Axial chest CT slice 259 of 347 (counted from the lowest slice); tube voltage 120 kVp, convolution kernel B45f; slices 1.00 mm thick, image width 320 mm.
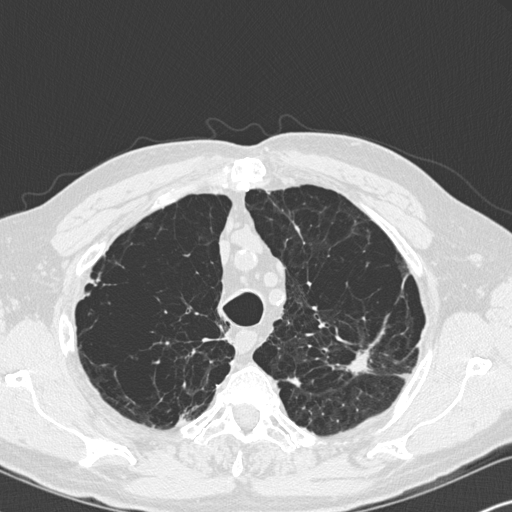
Two pulmonary nodules on this slice, listed from the image's left to its right. (1) Pulmonary nodule at left=286, top=377, right=301, bottom=387 (box = the union of the readers' outlines on this slice), outlined by two of the four readers; median longest diameter on this slice 9.6 mm (readers' outlines 9.0–10.1 mm). Median ratings and the readers' spread, for the whole nodule: texture 5/5 (solid) from both readers; median margin 3/5 (readers ranged 2/5 to 4/5); median sphericity 3/5 (ovoid) (readers ranged 2/5 to 4/5); calcification absent, both readers agreeing; internal structure soft tissue, both readers agreeing; median subtlety 4.5/5 (readers ranged 4–5); malignancy likelihood 3/5 from both readers. (2) Pulmonary nodule at left=345, top=349, right=372, bottom=376 (box = that reader's outline on this slice), outlined by one of the four readers; longest diameter on this slice 19.5 mm. That reader's ratings, for the whole nodule: texture 5/5 (solid); margin 4/5; sphericity 3/5 (ovoid); calcification absent; internal structure soft tissue; subtlety 5/5; malignancy likelihood 4/5. Scale key (1–5): texture non-solid→solid, margin indistinct→circumscribed, sphericity linear→round, subtlety extremely subtle→obvious, malignancy likelihood highly unlikely→highly suspicious of cancer. Box edges are in pixels from the top-left corner of the image.